Axial chest CT slice 98 of 429 (counted from the lowest slice); tube voltage 120 kVp, convolution kernel STANDARD; slices 1.25 mm thick, image width 300 mm.
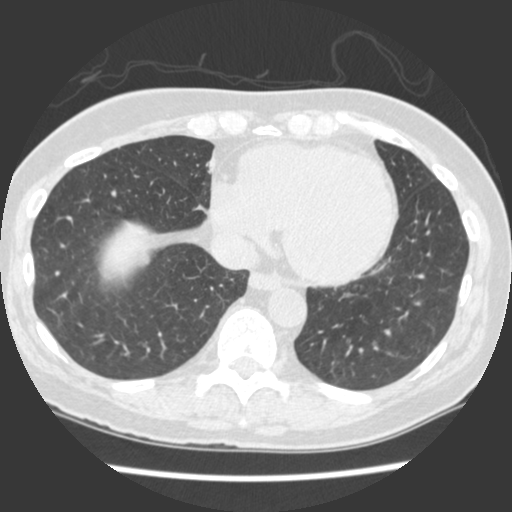
Pulmonary nodule, outlined by one of the four readers. Box on this slice left=137, top=253, right=148, bottom=265, that reader's outline on this slice; longest diameter on this slice 8.3 mm. That reader's ratings, for the whole nodule: texture 4/5; margin 3/5; sphericity 5/5 (round); calcification absent; internal structure soft tissue; subtlety 3/5; malignancy likelihood 3/5. Scale key (1–5): texture non-solid→solid, margin indistinct→circumscribed, sphericity linear→round, subtlety extremely subtle→obvious, malignancy likelihood highly unlikely→highly suspicious of cancer. Box edges are in pixels from the top-left corner of the image.